Axial slice 87 of 171 of a chest CT (slice 1 is the lowest), reconstructed with the B30f kernel at 120 kVp; 2.00 mm slice thickness and 280 mm image width.
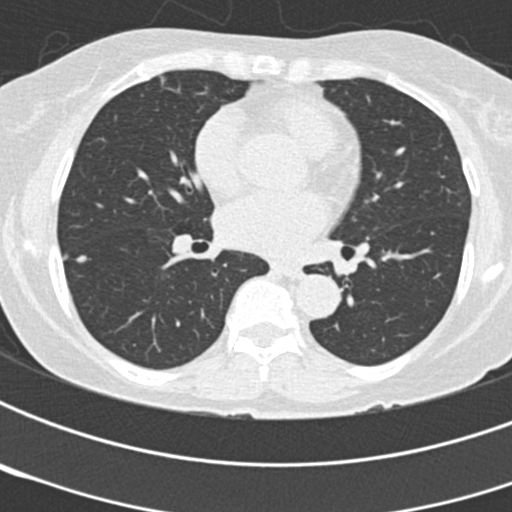
Pulmonary nodule at left=75, top=254, right=87, bottom=263 (box = the union of the readers' outlines on this slice), outlined by all four readers; the four outlines give a longest diameter on this slice between 5.4 and 7.3 mm. Ratings across the readers, for the whole nodule: texture from 4/5 to 5/5 (solid) across the four readers; margin from 4/5 to 5/5 (circumscribed) across the four readers; sphericity from 3/5 (ovoid) to 5/5 (round) across the four readers; calcification absent from all four readers; internal structure soft tissue, all four readers agreeing; subtlety rated between 4 and 5 out of 5 by the four readers; malignancy likelihood rated between 2 and 4 out of 5 by the four readers. Scale key (1–5): texture non-solid→solid, margin indistinct→circumscribed, sphericity linear→round, subtlety extremely subtle→obvious, malignancy likelihood highly unlikely→highly suspicious of cancer. Box edges are in pixels from the top-left corner of the image.